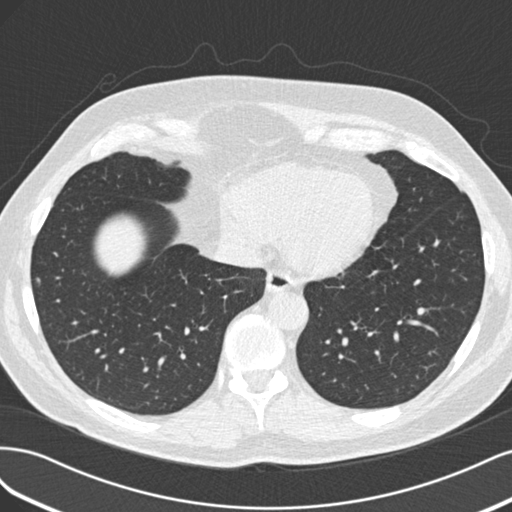
Axial chest CT slice 62 of 193 (counted from the lowest slice); tube voltage 120 kVp, convolution kernel B30f; slices 2.00 mm thick, image width 360 mm.
Pulmonary nodule, outlined by three of the four readers, two of them on this slice. Box on this slice left=35, top=277, right=42, bottom=284, the union of the readers' outlines on this slice; longest diameter on this slice 5.1–5.4 mm across the two outlines. The readers' ratings, as ranges where they differ, for the whole nodule: texture from 4/5 to 5/5 (solid) across the three readers; margin from 4/5 to 5/5 (circumscribed) across the three readers; sphericity from 4/5 to 5/5 (round) across the three readers; calcification: absent (two), central calcification (one); internal structure soft tissue, all three readers agreeing; subtlety from 4/5 to 5/5 across the three readers; malignancy likelihood rated between 1 and 4 out of 5 by the three readers. Scale key (1–5): texture non-solid→solid, margin indistinct→circumscribed, sphericity linear→round, subtlety extremely subtle→obvious, malignancy likelihood highly unlikely→highly suspicious of cancer. Box edges are in pixels from the top-left corner of the image.